One axial slice (113 of 260, counting up from the lowest) of a chest CT acquired at 120 kVp with the B45f kernel; the image is 320 mm wide and the slice is 1.00 mm thick.
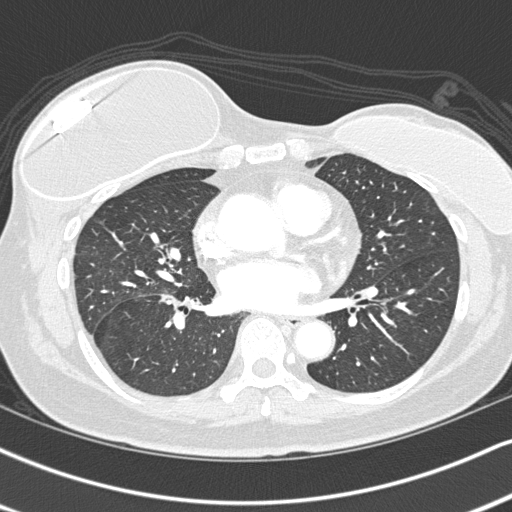
No nodule 3 mm or larger was outlined here by any reader.